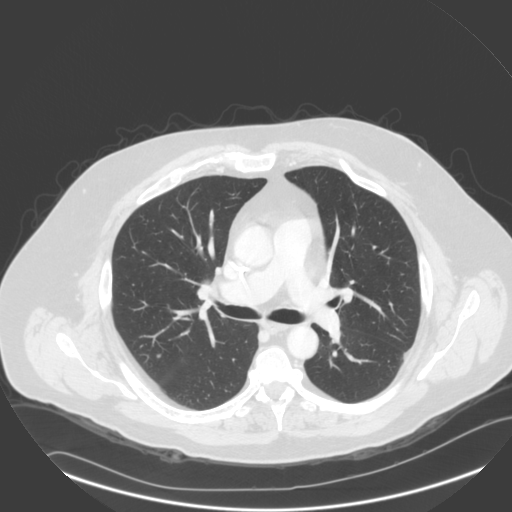
Chest CT, axial plane, 140 kVp, kernel B. Slice 191/305 from the bottom of the scan; thickness 2.00 mm; image width 427 mm.
Pulmonary nodule outlined by all four readers; box left=155, top=354, right=161, bottom=358 (the union of the readers' outlines on this slice); the four outlines give a longest diameter on this slice between 1.2 and 5.3 mm. Ratings across the readers, for the whole nodule: texture 5/5 (solid) from all four readers; margin 5/5 (circumscribed), all four readers agreeing; sphericity from 4/5 to 5/5 (round) across the four readers; calcification absent, all four readers agreeing; internal structure soft tissue, all four readers agreeing; subtlety from 4/5 to 5/5 across the four readers; malignancy likelihood 2–3/5 (the readers disagree). Scale key (1–5): texture non-solid→solid, margin indistinct→circumscribed, sphericity linear→round, subtlety extremely subtle→obvious, malignancy likelihood highly unlikely→highly suspicious of cancer. Box edges are in pixels from the top-left corner of the image.